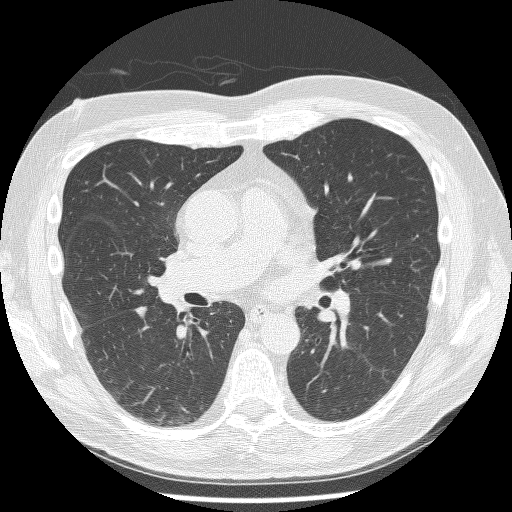
Chest CT, axial plane, 120 kVp, kernel BONE. Slice 137/244 from the bottom of the scan; thickness 1.25 mm; image width 345 mm.
Pulmonary nodule, outlined by all four readers. Box on this slice left=134, top=306, right=147, bottom=319, the union of the readers' outlines on this slice; the four outlines give a longest diameter on this slice between 7.3 and 9.2 mm. The readers' ratings, as ranges where they differ, for the whole nodule: texture from 4/5 to 5/5 (solid) across the four readers; margin from 4/5 to 5/5 (circumscribed) across the four readers; sphericity from 2/5 to 3/5 (ovoid) across the four readers; calcification absent, all four readers agreeing; internal structure soft tissue from all four readers; subtlety 4–5/5 (the readers disagree); malignancy likelihood rated between 2 and 4 out of 5 by the four readers. Scale key (1–5): texture non-solid→solid, margin indistinct→circumscribed, sphericity linear→round, subtlety extremely subtle→obvious, malignancy likelihood highly unlikely→highly suspicious of cancer. Box edges are in pixels from the top-left corner of the image.